Chest CT, axial plane, 120 kVp, kernel STANDARD. Slice 332/516 from the bottom of the scan; thickness 1.25 mm; image width 420 mm.
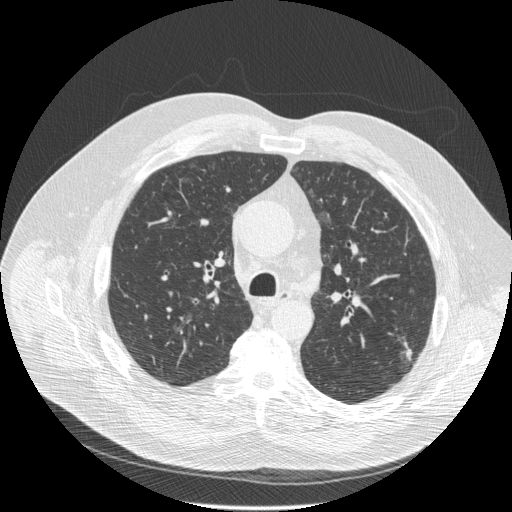
Pulmonary nodule at left=402, top=341, right=414, bottom=361 (box = the union of the readers' outlines on this slice), outlined by three of the four readers, two of them on this slice; longest diameter on this slice 13.1 mm on average over the two outlines (8.8–17.4 mm). Ratings, by the readers' most common answer with dissent counted, for the whole nodule: texture split among the readers: 3/5 (part-solid) (one), 4/5 (one), 5/5 (solid) (one); margin 3/5 by two of three readers; the rest gave 4/5 (one); sphericity 2/5, all three readers agreeing; calcification absent from all three readers; internal structure soft tissue from all three readers; subtlety 5/5 from all three readers; malignancy likelihood 4/5 from all three readers. Scale key (1–5): texture non-solid→solid, margin indistinct→circumscribed, sphericity linear→round, subtlety extremely subtle→obvious, malignancy likelihood highly unlikely→highly suspicious of cancer. Box edges are in pixels from the top-left corner of the image.